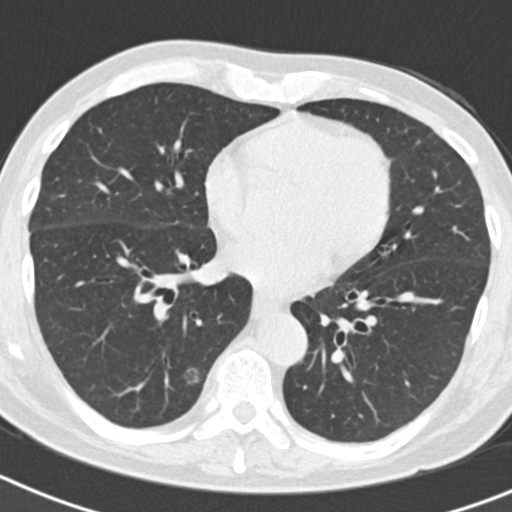
Axial chest CT slice 88 of 186 (counted from the lowest slice); tube voltage 120 kVp, convolution kernel B30f; slices 2.00 mm thick, image width 300 mm.
Pulmonary nodule, outlined by one of the four readers. Box on this slice left=182, top=368, right=200, bottom=385, that reader's outline on this slice; longest diameter on this slice 11.1 mm. That reader's ratings, for the whole nodule: texture 1/5 (non-solid); margin 2/5; sphericity 4/5; calcification absent; internal structure soft tissue; subtlety 5/5; malignancy likelihood 3/5. Scale key (1–5): texture non-solid→solid, margin indistinct→circumscribed, sphericity linear→round, subtlety extremely subtle→obvious, malignancy likelihood highly unlikely→highly suspicious of cancer. Box edges are in pixels from the top-left corner of the image.